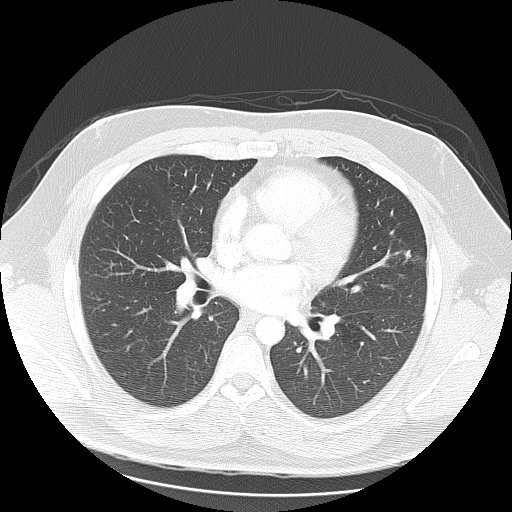
Axial chest CT slice 63 of 111 (counted from the lowest slice); tube voltage 120 kVp, convolution kernel LUNG; slices 2.50 mm thick, image width 400 mm.
No nodule of 3 mm or larger was outlined by any of the four readers on this slice.